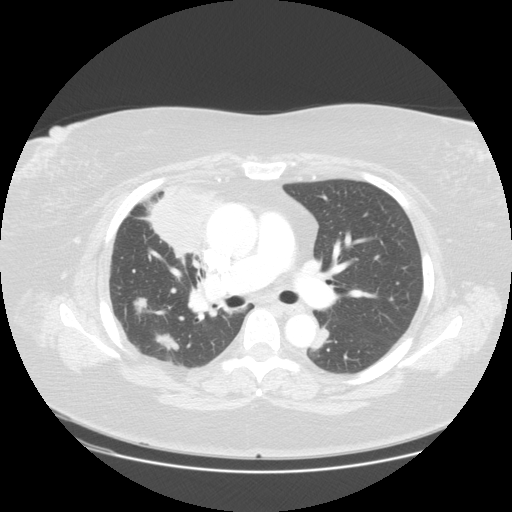
Axial chest CT slice 84 of 131 (counted from the lowest slice); 2.50 mm thick, image width 400 mm. Two pulmonary nodules are outlined on this slice; from the image's left to its right: (1) Pulmonary nodule at left=132, top=298, right=148, bottom=314 (box = the union of the readers' outlines on this slice), outlined by all four readers; the four outlines give a longest diameter on this slice between 12.1 and 14.5 mm. Ratings across the readers, for the whole nodule: texture 5/5 (solid) from all four readers; margin from 3/5 to 5/5 (circumscribed) across the four readers; sphericity from 4/5 to 5/5 (round) across the four readers; calcification absent from all four readers; internal structure soft tissue from all four readers; subtlety 5/5, all four readers agreeing; malignancy likelihood 3–5/5 (the readers disagree). (2) Pulmonary nodule outlined by all four readers; box left=156, top=333, right=180, bottom=351 (the union of the readers' outlines on this slice); longest diameter on this slice 20.8 mm on average over the four outlines (19.3–21.7 mm). The readers' prevailing ratings and who disagreed, for the whole nodule: most readers (three of four) put texture at 5/5 (solid), others 4/5 (one); most readers (three of four) put margin at 4/5, others 3/5 (one); sphericity 2/5 by three of four readers; the rest gave 5/5 (round) (one); calcification absent from all four readers; internal structure soft tissue from all four readers; most readers (three of four) put subtlety at 5/5, others 4/5 (one); malignancy likelihood split among the readers: 4/5 (two), 5/5 (two). Scale key (1–5): texture non-solid→solid, margin indistinct→circumscribed, sphericity linear→round, subtlety extremely subtle→obvious, malignancy likelihood highly unlikely→highly suspicious of cancer. Box edges are in pixels from the top-left corner of the image.
Tube voltage 120 kVp; convolution kernel STANDARD.